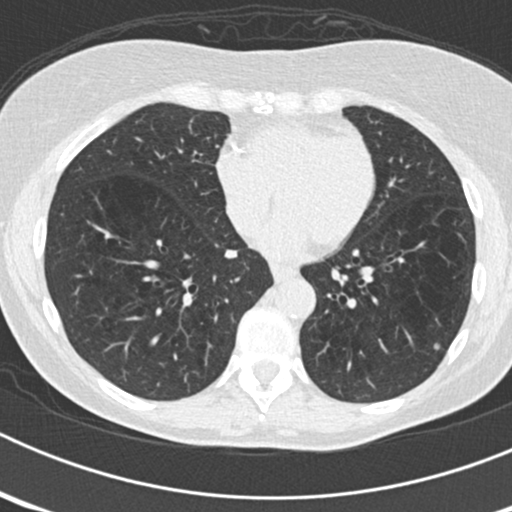
Slice 71/176 of a chest CT, counting up from the lowest; image width 300 mm, slice thickness 2.00 mm. Pulmonary nodule outlined by three of the four readers; box left=433, top=343, right=441, bottom=351 (the union of the readers' outlines on this slice); the three outlines give a longest diameter on this slice between 4.3 and 5.8 mm. Ratings across the readers, for the whole nodule: texture from 4/5 to 5/5 (solid) across the three readers; margin from 4/5 to 5/5 (circumscribed) across the three readers; sphericity from 4/5 to 5/5 (round) across the three readers; calcification absent, all three readers agreeing; internal structure soft tissue, all three readers agreeing; subtlety rated between 3 and 4 out of 5 by the three readers; malignancy likelihood 3/5 from all three readers. Scale key (1–5): texture non-solid→solid, margin indistinct→circumscribed, sphericity linear→round, subtlety extremely subtle→obvious, malignancy likelihood highly unlikely→highly suspicious of cancer. Box edges are in pixels from the top-left corner of the image.
Tube voltage 120 kVp; convolution kernel B30f.